One axial slice (53 of 149, counting up from the lowest) of a chest CT acquired at 120 kVp with the STANDARD kernel; the image is 420 mm wide and the slice is 2.50 mm thick.
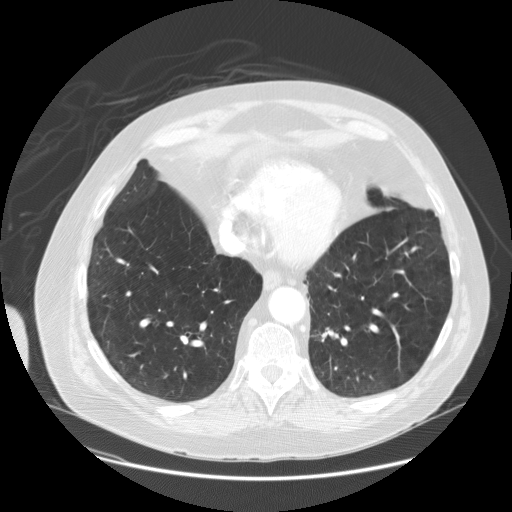
Pulmonary nodule outlined by all four readers, one of them on this slice; box left=321, top=333, right=328, bottom=338 (the one reader's outline on this slice); longest diameter on this slice 6.6 mm. The readers' ratings, as ranges where they differ, for the whole nodule: texture from 4/5 to 5/5 (solid) across the four readers; margin from 3/5 to 5/5 (circumscribed) across the four readers; sphericity from 3/5 (ovoid) to 5/5 (round) across the four readers; calcification absent, all four readers agreeing; internal structure soft tissue from all four readers; subtlety from 4/5 to 5/5 across the four readers; malignancy likelihood from 3/5 to 5/5 across the four readers. Scale key (1–5): texture non-solid→solid, margin indistinct→circumscribed, sphericity linear→round, subtlety extremely subtle→obvious, malignancy likelihood highly unlikely→highly suspicious of cancer. Box edges are in pixels from the top-left corner of the image.